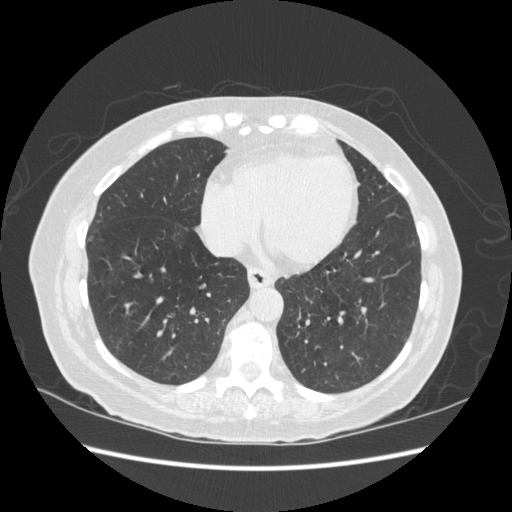
Slice 171/513 of a chest CT, counting up from the lowest; image width 360 mm, slice thickness 1.25 mm. Pulmonary nodule at left=156, top=330, right=163, bottom=338 (box = the union of the readers' outlines on this slice), outlined by two of the four readers; longest diameter on this slice 5.7 mm on average over the two outlines (5.1–6.3 mm). The readers' prevailing ratings and who disagreed, for the whole nodule: texture split among the readers: 4/5 (one), 5/5 (solid) (one); margin 4/5 from both readers; sphericity split among the readers: 2/5 (one), 4/5 (one); calcification absent, both readers agreeing; internal structure soft tissue from both readers; subtlety 2/5 from both readers; malignancy likelihood split among the readers: 1/5 (one), 2/5 (one). Scale key (1–5): texture non-solid→solid, margin indistinct→circumscribed, sphericity linear→round, subtlety extremely subtle→obvious, malignancy likelihood highly unlikely→highly suspicious of cancer. Box edges are in pixels from the top-left corner of the image.
Acquired at 120 kVp and reconstructed with the STANDARD kernel.